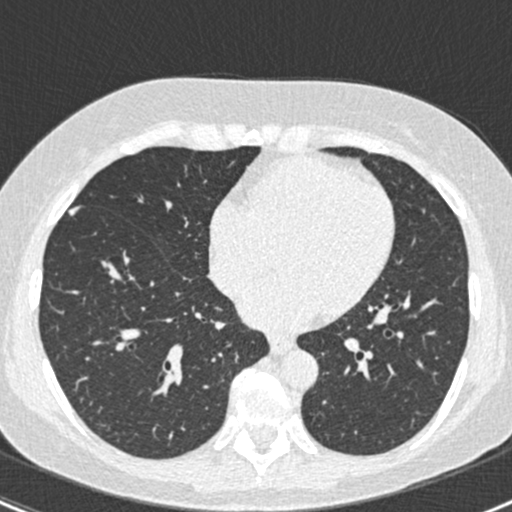
Axial chest CT slice 197 of 429 (counted from the lowest slice); tube voltage 120 kVp, convolution kernel B30f; slices 0.75 mm thick, image width 300 mm.
Pulmonary nodule at left=67, top=205, right=82, bottom=217 (box = the union of the readers' outlines on this slice), outlined by three of the four readers; longest diameter on this slice 8.7–9.7 mm across the three outlines. Ratings across the readers, for the whole nodule: texture 5/5 (solid) from all three readers; margin from 4/5 to 5/5 (circumscribed) across the three readers; sphericity from 2/5 to 3/5 (ovoid) across the three readers; calcification absent, all three readers agreeing; internal structure soft tissue, all three readers agreeing; subtlety 5/5 from all three readers; malignancy likelihood from 2/5 to 4/5 across the three readers. Scale key (1–5): texture non-solid→solid, margin indistinct→circumscribed, sphericity linear→round, subtlety extremely subtle→obvious, malignancy likelihood highly unlikely→highly suspicious of cancer. Box edges are in pixels from the top-left corner of the image.